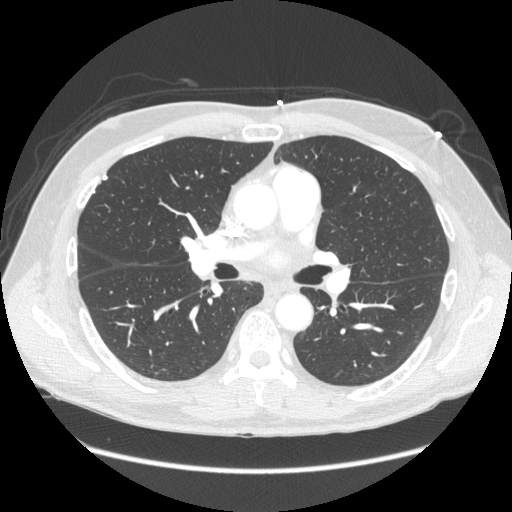
One axial slice (138 of 261, counting up from the lowest) of a chest CT acquired at 120 kVp with the STANDARD kernel; the image is 400 mm wide and the slice is 1.25 mm thick.
Pulmonary nodule outlined by one of the four readers; box left=102, top=174, right=108, bottom=180 (that reader's outline on this slice); longest diameter on this slice 5.6 mm. Ratings by that reader, for the whole nodule: texture 5/5 (solid); margin 5/5 (circumscribed); sphericity 2/5; calcification solid calcification; internal structure soft tissue; subtlety 3/5; malignancy likelihood 1/5. Scale key (1–5): texture non-solid→solid, margin indistinct→circumscribed, sphericity linear→round, subtlety extremely subtle→obvious, malignancy likelihood highly unlikely→highly suspicious of cancer. Box edges are in pixels from the top-left corner of the image.